Chest CT, axial plane, 120 kVp, kernel C. Slice 95/392 from the bottom of the scan; thickness 1.50 mm; image width 327 mm.
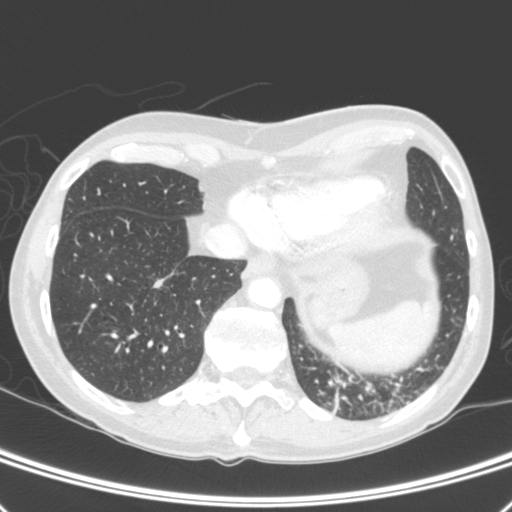
Pulmonary nodule at left=152, top=278, right=165, bottom=288 (box = the union of the readers' outlines on this slice), outlined by three of the four readers; longest diameter on this slice 8.6 mm on average over the three outlines (7.3–9.4 mm). Ratings, by the readers' most common answer with dissent counted, for the whole nodule: texture 5/5 (solid) from all three readers; most readers (two of three) put margin at 5/5 (circumscribed), others 3/5 (one); sphericity 3/5 (ovoid), all three readers agreeing; calcification absent, all three readers agreeing; internal structure soft tissue, all three readers agreeing; subtlety 4/5 by two of three readers; the rest gave 5/5 (one); most readers (two of three) put malignancy likelihood at 2/5, others 4/5 (one). Scale key (1–5): texture non-solid→solid, margin indistinct→circumscribed, sphericity linear→round, subtlety extremely subtle→obvious, malignancy likelihood highly unlikely→highly suspicious of cancer. Box edges are in pixels from the top-left corner of the image.